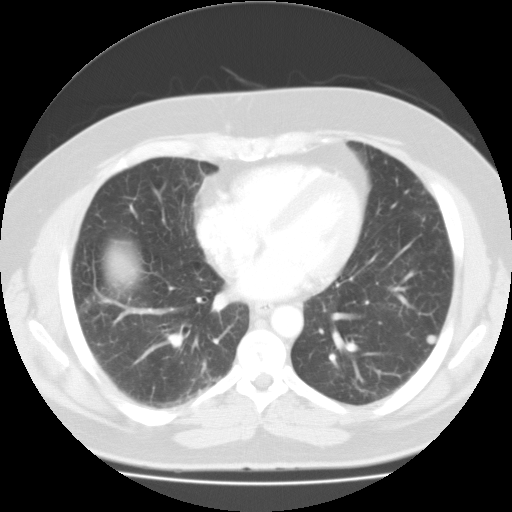
Axial chest CT slice 46 of 104 (counted from the lowest slice); tube voltage 135 kVp, convolution kernel FC01; slices 3.00 mm thick, image width 379 mm.
Pulmonary nodule, outlined by all four readers. Box on this slice left=426, top=334, right=437, bottom=345, the union of the readers' outlines on this slice; longest diameter on this slice 8.5 mm on average over the four outlines (8.0–9.0 mm). Ratings, by the readers' most common answer with dissent counted, for the whole nodule: texture 5/5 (solid) from all four readers; margin split among the readers: 4/5 (two), 5/5 (circumscribed) (two); sphericity 5/5 (round), all four readers agreeing; calcification absent from all four readers; internal structure soft tissue from all four readers; subtlety split among the readers: 4/5 (two), 5/5 (two); most readers (three of four) put malignancy likelihood at 2/5, others 4/5 (one). Scale key (1–5): texture non-solid→solid, margin indistinct→circumscribed, sphericity linear→round, subtlety extremely subtle→obvious, malignancy likelihood highly unlikely→highly suspicious of cancer. Box edges are in pixels from the top-left corner of the image.